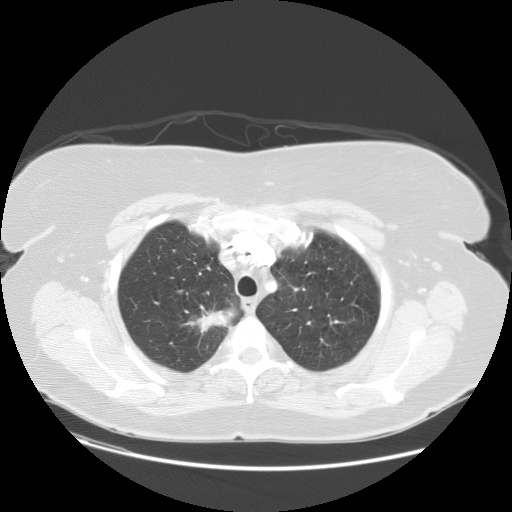
Axial chest CT slice 107 of 133 (counted from the lowest slice); tube voltage 120 kVp, convolution kernel STANDARD; slices 2.50 mm thick, image width 400 mm.
Pulmonary nodule at left=189, top=304, right=237, bottom=332 (box = the union of the readers' outlines on this slice), outlined by all four readers; longest diameter on this slice 34.2 mm on average over the four outlines (30.3–37.3 mm). Ratings, by the readers' most common answer with dissent counted, for the whole nodule: texture 5/5 (solid) by two of four readers; the rest gave 3/5 (part-solid) (one), 4/5 (one); margin 3/5 by three of four readers; the rest gave 1/5 (indistinct) (one); sphericity 3/5 (ovoid) by two of four readers; the rest gave 2/5 (one), 4/5 (one); calcification absent from all four readers; internal structure soft tissue, all four readers agreeing; subtlety 5/5 from all four readers; most readers (three of four) put malignancy likelihood at 5/5, others 3/5 (one). Scale key (1–5): texture non-solid→solid, margin indistinct→circumscribed, sphericity linear→round, subtlety extremely subtle→obvious, malignancy likelihood highly unlikely→highly suspicious of cancer. Box edges are in pixels from the top-left corner of the image.